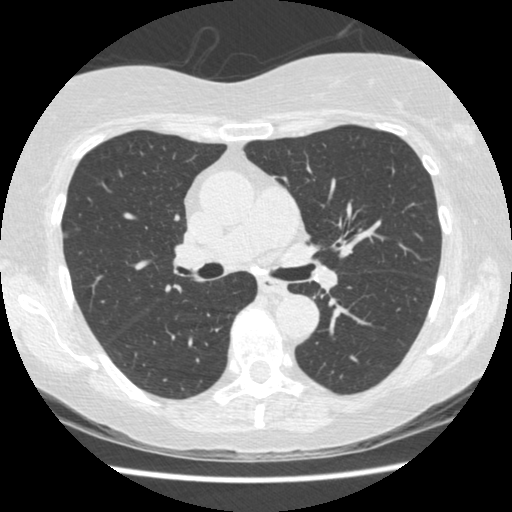
Axial chest CT slice 250 of 458 (counted from the lowest slice); 1.25 mm thick, image width 320 mm. Pulmonary nodule outlined by two of the four readers; box left=62, top=231, right=68, bottom=238 (the union of the readers' outlines on this slice); longest diameter on this slice 4.0 mm on average over the two outlines (2.8–5.3 mm). Ratings, by the readers' most common answer with dissent counted, for the whole nodule: texture split among the readers: 2/5 (one), 5/5 (solid) (one); margin split among the readers: 2/5 (one), 5/5 (circumscribed) (one); sphericity split among the readers: 3/5 (ovoid) (one), 4/5 (one); calcification absent from both readers; internal structure soft tissue from both readers; subtlety split among the readers: 3/5 (one), 4/5 (one); malignancy likelihood split among the readers: 2/5 (one), 3/5 (one). Scale key (1–5): texture non-solid→solid, margin indistinct→circumscribed, sphericity linear→round, subtlety extremely subtle→obvious, malignancy likelihood highly unlikely→highly suspicious of cancer. Box edges are in pixels from the top-left corner of the image.
Tube voltage 120 kVp; convolution kernel STANDARD.